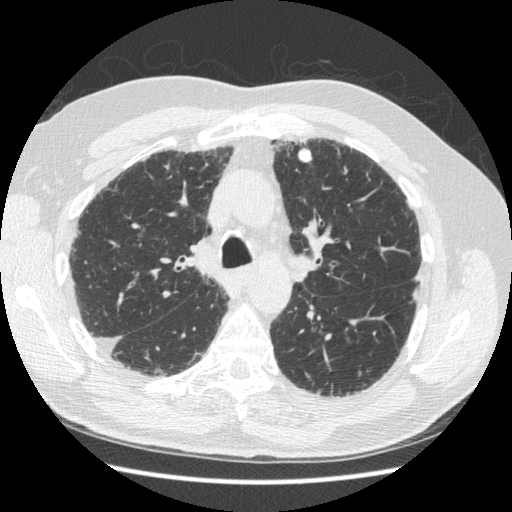
Axial chest CT slice 339 of 497 (counted from the lowest slice); 1.25 mm thick, image width 360 mm. Pulmonary nodule, outlined by all four readers. Box on this slice left=297, top=148, right=313, bottom=164, the union of the readers' outlines on this slice; longest diameter on this slice 11.5 mm on average over the four outlines (11.0–12.1 mm). The readers' prevailing ratings and who disagreed, for the whole nodule: texture 5/5 (solid), all four readers agreeing; most readers (three of four) put margin at 5/5 (circumscribed), others 3/5 (one); sphericity 5/5 (round) by two of four readers; the rest gave 2/5 (one), 4/5 (one); calcification solid calcification from all four readers; internal structure soft tissue from all four readers; subtlety 5/5 from all four readers; malignancy likelihood 1/5, all four readers agreeing. Scale key (1–5): texture non-solid→solid, margin indistinct→circumscribed, sphericity linear→round, subtlety extremely subtle→obvious, malignancy likelihood highly unlikely→highly suspicious of cancer. Box edges are in pixels from the top-left corner of the image.
Tube voltage 120 kVp; convolution kernel STANDARD.